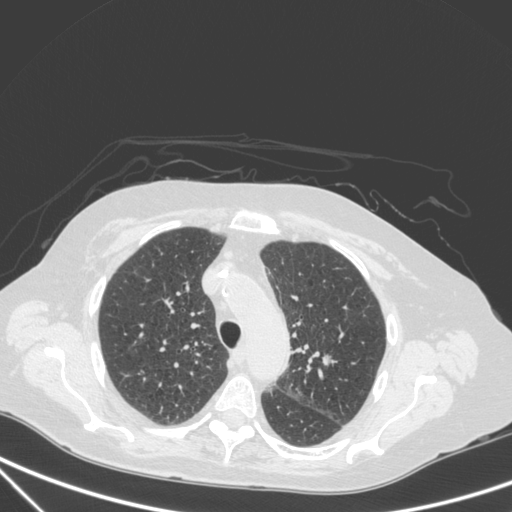
Axial chest CT slice 246 of 350 (counted from the lowest slice); tube voltage 120 kVp, convolution kernel C; slices 1.50 mm thick, image width 371 mm.
Pulmonary nodule outlined by all four readers; box left=322, top=354, right=331, bottom=366 (the union of the readers' outlines on this slice); median longest diameter on this slice 8.0 mm (readers' outlines 6.2–9.4 mm). Ratings, median across the readers with their spread, for the whole nodule: texture 5/5 (solid) from all four readers; margin 4/5, all four readers agreeing; sphericity 3/5 (ovoid) at the median of four readers, spread 3/5 (ovoid) to 4/5; calcification absent from all four readers; internal structure soft tissue, all four readers agreeing; median subtlety 5/5 (readers ranged 4–5); malignancy likelihood 3.5/5 at the median of four readers, spread 2–5. Scale key (1–5): texture non-solid→solid, margin indistinct→circumscribed, sphericity linear→round, subtlety extremely subtle→obvious, malignancy likelihood highly unlikely→highly suspicious of cancer. Box edges are in pixels from the top-left corner of the image.